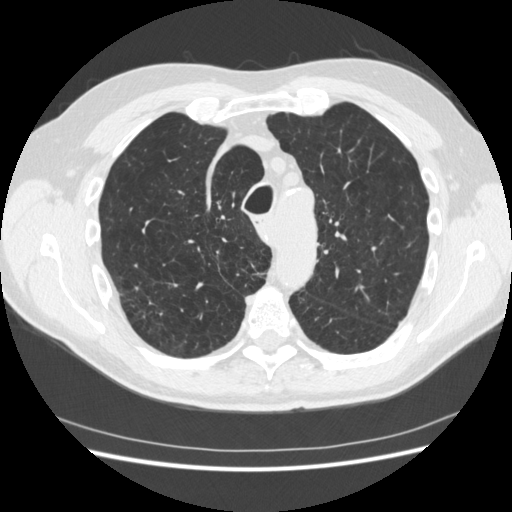
Axial chest CT slice 333 of 481 (counted from the lowest slice); tube voltage 120 kVp, convolution kernel STANDARD; slices 1.25 mm thick, image width 360 mm.
Pulmonary nodule at left=255, top=271, right=267, bottom=278 (box = the one reader's outline on this slice), outlined by three of the four readers, one of them on this slice; longest diameter on this slice 8.6 mm. Ratings across the readers, for the whole nodule: texture 5/5 (solid) from all three readers; margin from 1/5 (indistinct) to 4/5 across the three readers; sphericity from 2/5 to 3/5 (ovoid) across the three readers; calcification absent from all three readers; internal structure soft tissue from all three readers; subtlety 4–5/5 (the readers disagree); malignancy likelihood from 3/5 to 5/5 across the three readers. Scale key (1–5): texture non-solid→solid, margin indistinct→circumscribed, sphericity linear→round, subtlety extremely subtle→obvious, malignancy likelihood highly unlikely→highly suspicious of cancer. Box edges are in pixels from the top-left corner of the image.